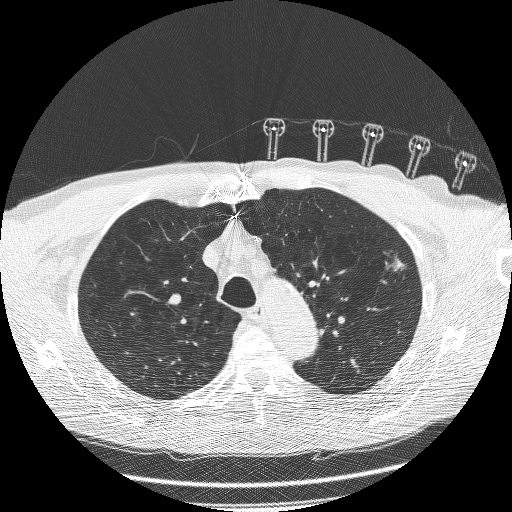
One axial slice (200 of 260, counting up from the lowest) of a chest CT acquired at 120 kVp with the BONE kernel; the image is 360 mm wide and the slice is 1.25 mm thick.
Pulmonary nodule outlined by three of the four readers; box left=383, top=251, right=410, bottom=274 (the union of the readers' outlines on this slice); longest diameter on this slice 16.6 mm on average over the three outlines (14.2–19.2 mm). Ratings, by the readers' most common answer with dissent counted, for the whole nodule: texture split among the readers: 3/5 (part-solid) (one), 4/5 (one), 5/5 (solid) (one); margin split among the readers: 1/5 (indistinct) (one), 2/5 (one), 3/5 (one); sphericity 3/5 (ovoid) by two of three readers; the rest gave 2/5 (one); calcification absent from all three readers; internal structure soft tissue, all three readers agreeing; subtlety 5/5 by two of three readers; the rest gave 4/5 (one); malignancy likelihood split among the readers: 3/5 (one), 4/5 (one), 5/5 (one). Scale key (1–5): texture non-solid→solid, margin indistinct→circumscribed, sphericity linear→round, subtlety extremely subtle→obvious, malignancy likelihood highly unlikely→highly suspicious of cancer. Box edges are in pixels from the top-left corner of the image.